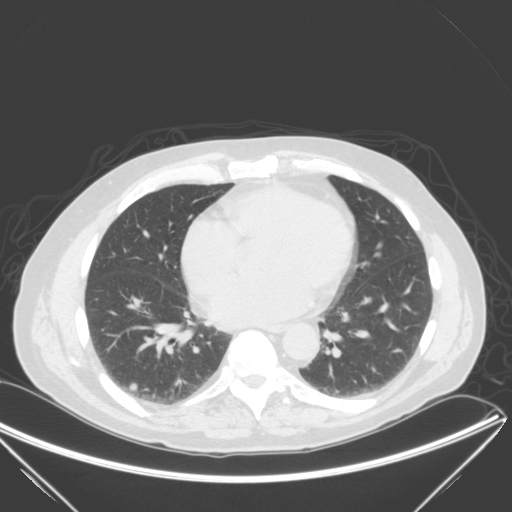
Axial chest CT slice 97 of 280 (counted from the lowest slice); tube voltage 120 kVp, convolution kernel B; slices 2.00 mm thick, image width 412 mm.
Pulmonary nodule outlined by all four readers; box left=129, top=382, right=138, bottom=392 (the union of the readers' outlines on this slice); median longest diameter on this slice 7.4 mm (readers' outlines 5.7–9.4 mm). Ratings, median across the readers with their spread, for the whole nodule: texture 5/5 (solid) from all four readers; margin 4/5 at the median of four readers, spread 4/5 to 5/5 (circumscribed); median sphericity 5/5 (round) (readers ranged 4/5 to 5/5 (round)); calcification absent from all four readers; internal structure soft tissue, all four readers agreeing; subtlety 5/5 at the median of four readers, spread 4–5; malignancy likelihood 3/5 at the median of four readers, spread 3–5. Scale key (1–5): texture non-solid→solid, margin indistinct→circumscribed, sphericity linear→round, subtlety extremely subtle→obvious, malignancy likelihood highly unlikely→highly suspicious of cancer. Box edges are in pixels from the top-left corner of the image.